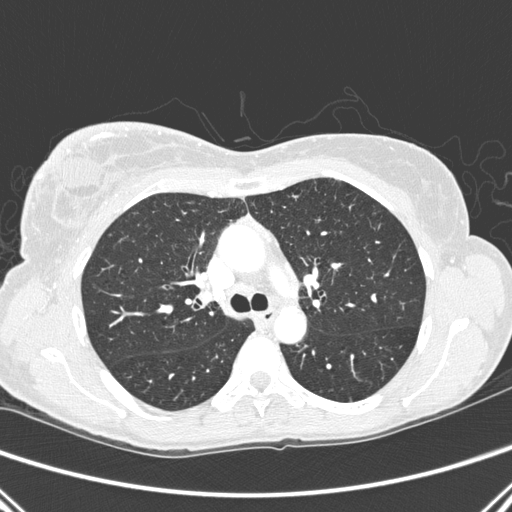
Slice 180/275 of a chest CT, counting up from the lowest; image width 337 mm, slice thickness 1.00 mm. Pulmonary nodule, outlined by two of the four readers, one of them on this slice. Box on this slice left=349, top=397, right=352, bottom=401, the one reader's outline on this slice; longest diameter on this slice 3.3 mm. Ratings across the readers, for the whole nodule: texture 5/5 (solid) from both readers; margin from 4/5 to 5/5 (circumscribed) across the two readers; sphericity 5/5 (round), both readers agreeing; calcification absent, both readers agreeing; internal structure soft tissue from both readers; subtlety from 2/5 to 4/5 across the two readers; malignancy likelihood 1/5, both readers agreeing. Scale key (1–5): texture non-solid→solid, margin indistinct→circumscribed, sphericity linear→round, subtlety extremely subtle→obvious, malignancy likelihood highly unlikely→highly suspicious of cancer. Box edges are in pixels from the top-left corner of the image.
Scan settings: 120 kVp, D reconstruction kernel.